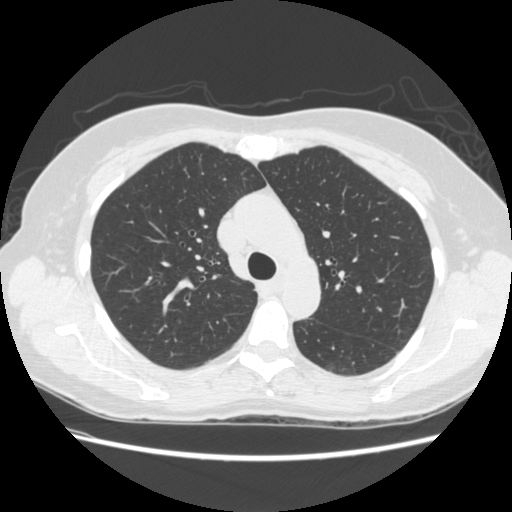
Axial slice 176 of 261 of a chest CT (slice 1 is the lowest), reconstructed with the STANDARD kernel at 120 kVp; 1.25 mm slice thickness and 349 mm image width.
Pulmonary nodule outlined by two of the four readers, one of them on this slice; box left=328, top=358, right=358, bottom=374 (the one reader's outline on this slice); longest diameter on this slice 20.9 mm. Ratings, median across the readers with their spread, for the whole nodule: median texture 1.5/5 (readers ranged 1/5 (non-solid) to 2/5); margin 1.5/5 at the median of two readers, spread 1/5 (indistinct) to 2/5; sphericity 4/5 at the median of two readers, spread 3/5 (ovoid) to 5/5 (round); calcification absent from both readers; internal structure soft tissue, both readers agreeing; median subtlety 1.5/5 (readers ranged 1–2); median malignancy likelihood 4.5/5 (readers ranged 4–5). Scale key (1–5): texture non-solid→solid, margin indistinct→circumscribed, sphericity linear→round, subtlety extremely subtle→obvious, malignancy likelihood highly unlikely→highly suspicious of cancer. Box edges are in pixels from the top-left corner of the image.